Axial slice 398 of 541 of a chest CT (slice 1 is the lowest), reconstructed with the STANDARD kernel at 120 kVp; 1.25 mm slice thickness and 300 mm image width.
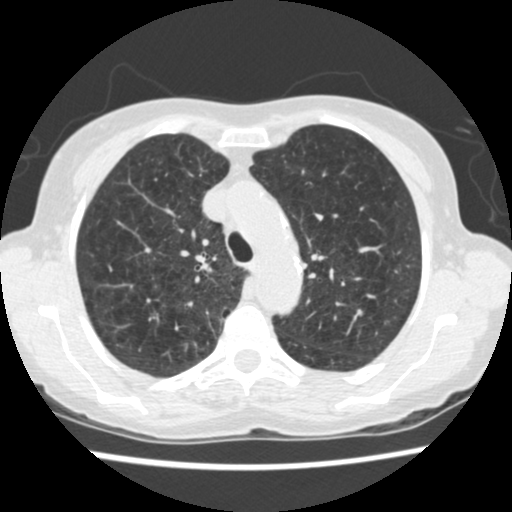
Pulmonary nodule, outlined by two of the four readers. Box on this slice left=357, top=309, right=363, bottom=316, the union of the readers' outlines on this slice; median longest diameter on this slice 4.4 mm (readers' outlines 4.1–4.7 mm). Ratings, median across the readers with their spread, for the whole nodule: texture 5/5 (solid), both readers agreeing; margin 5/5 (circumscribed), both readers agreeing; median sphericity 4/5 (readers ranged 3/5 (ovoid) to 5/5 (round)); calcification split among the readers: absent (one), solid calcification (one); internal structure soft tissue from both readers; subtlety 3.5/5 at the median of two readers, spread 2–5; malignancy likelihood 2/5 at the median of two readers, spread 1–3. Scale key (1–5): texture non-solid→solid, margin indistinct→circumscribed, sphericity linear→round, subtlety extremely subtle→obvious, malignancy likelihood highly unlikely→highly suspicious of cancer. Box edges are in pixels from the top-left corner of the image.